Axial slice 56 of 421 of a chest CT (slice 1 is the lowest), reconstructed with the STANDARD kernel at 120 kVp; 1.25 mm slice thickness and 360 mm image width.
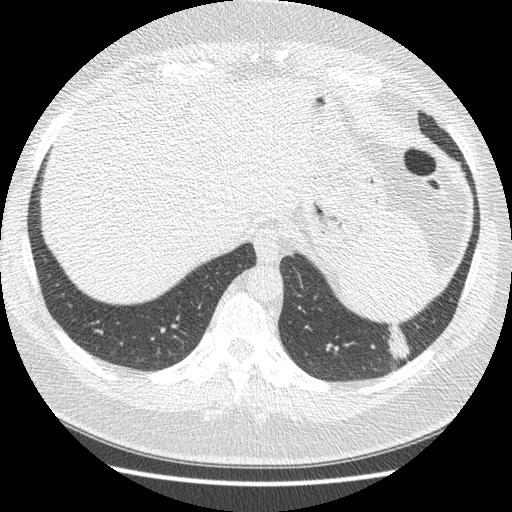
Pulmonary nodule at left=386, top=323, right=410, bottom=362 (box = the union of the readers' outlines on this slice), outlined four times (the source holds four more outlines, not used); longest diameter on this slice 27.0 mm on average over the four outlines (25.2–29.9 mm). Ratings, by the readers' most common answer with dissent counted, for the whole nodule: texture 5/5 (solid) by three of four readers; the rest gave 4/5 (one); margin 4/5 by three of four readers; the rest gave 3/5 (one); sphericity 2/5 by two of four readers; the rest gave 3/5 (ovoid) (one), 4/5 (one); calcification absent, all four readers agreeing; internal structure soft tissue, all four readers agreeing; subtlety 5/5 by three of four readers; the rest gave 4/5 (one); malignancy likelihood split among the readers: 2/5 (one), 3/5 (one), 4/5 (one), 5/5 (one). Scale key (1–5): texture non-solid→solid, margin indistinct→circumscribed, sphericity linear→round, subtlety extremely subtle→obvious, malignancy likelihood highly unlikely→highly suspicious of cancer. Box edges are in pixels from the top-left corner of the image.